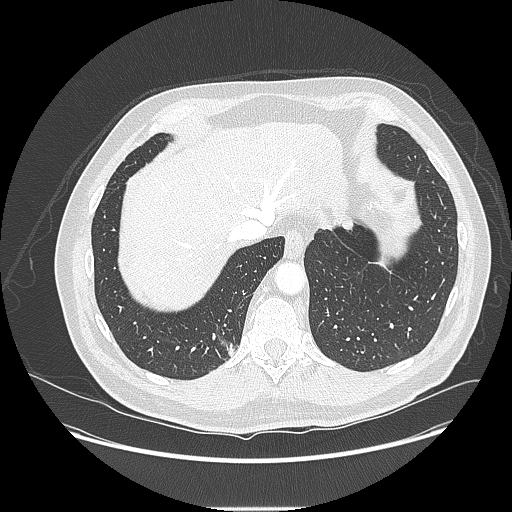
One axial slice (29 of 214, counting up from the lowest) of a chest CT acquired at 120 kVp with the LUNG kernel; the image is 420 mm wide and the slice is 1.25 mm thick.
Pulmonary nodule outlined by all four readers; box left=341, top=218, right=353, bottom=230 (the union of the readers' outlines on this slice); longest diameter on this slice 8.1–10.4 mm across the four outlines. Ratings across the readers, for the whole nodule: texture 5/5 (solid) from all four readers; margin from 4/5 to 5/5 (circumscribed) across the four readers; sphericity from 3/5 (ovoid) to 5/5 (round) across the four readers; calcification absent, all four readers agreeing; internal structure soft tissue from all four readers; subtlety 3–5/5 (the readers disagree); malignancy likelihood from 2/5 to 4/5 across the four readers. Scale key (1–5): texture non-solid→solid, margin indistinct→circumscribed, sphericity linear→round, subtlety extremely subtle→obvious, malignancy likelihood highly unlikely→highly suspicious of cancer. Box edges are in pixels from the top-left corner of the image.